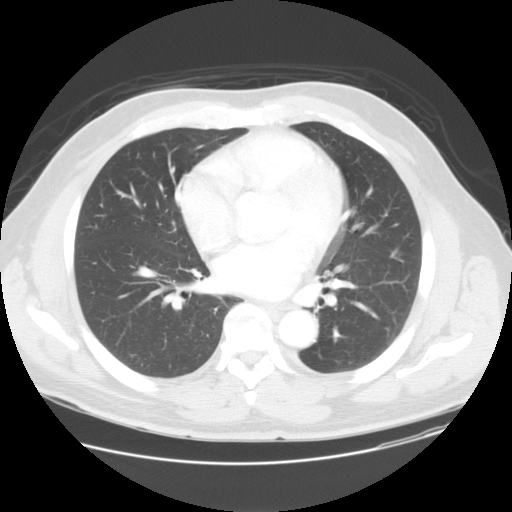
This is axial slice 74 of 144 (slice 1 is the lowest) of a chest CT; the image is 400 mm wide and the slice is 2.50 mm thick. No nodule of 3 mm or larger was outlined by any of the four readers on this slice.
Acquired at 120 kVp and reconstructed with the STANDARD kernel.